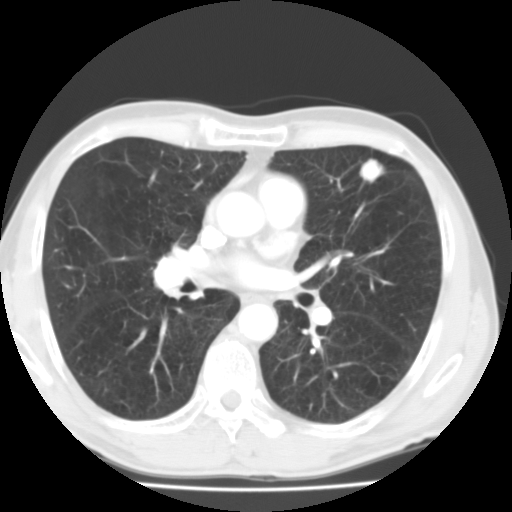
Axial slice 63 of 119 of a chest CT (slice 1 is the lowest), reconstructed with the FC01 kernel at 135 kVp; 3.00 mm slice thickness and 328 mm image width.
Pulmonary nodule outlined by all four readers; box left=358, top=158, right=387, bottom=185 (the union of the readers' outlines on this slice); median longest diameter on this slice 17.8 mm (readers' outlines 14.4–18.2 mm). Ratings, median across the readers with their spread, for the whole nodule: texture 5/5 (solid), all four readers agreeing; margin 5/5 (circumscribed) at the median of four readers, spread 4/5 to 5/5 (circumscribed); median sphericity 4/5 (readers ranged 3/5 (ovoid) to 4/5); calcification: absent (three), central calcification (one); internal structure soft tissue from all four readers; subtlety 5/5 from all four readers; malignancy likelihood 4/5 at the median of four readers, spread 1–5. Scale key (1–5): texture non-solid→solid, margin indistinct→circumscribed, sphericity linear→round, subtlety extremely subtle→obvious, malignancy likelihood highly unlikely→highly suspicious of cancer. Box edges are in pixels from the top-left corner of the image.